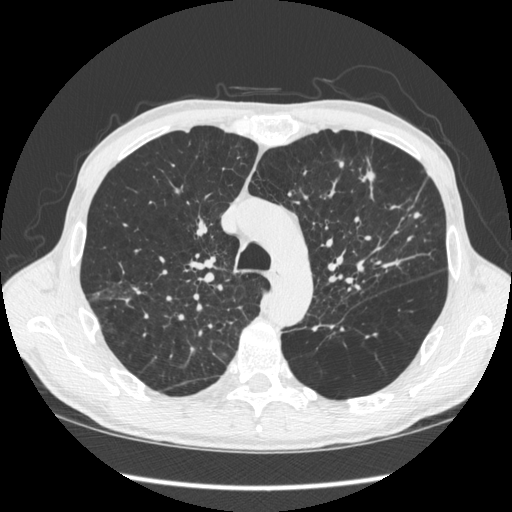
One axial slice (413 of 583, counting up from the lowest) of a chest CT acquired at 120 kVp with the STANDARD kernel; the image is 360 mm wide and the slice is 1.25 mm thick.
Two pulmonary nodules on this slice, listed from the image's left to its right. (1) Pulmonary nodule outlined by all four readers; box left=365, top=169, right=375, bottom=182 (the union of the readers' outlines on this slice); median longest diameter on this slice 8.3 mm (readers' outlines 6.0–10.1 mm). Ratings, median across the readers with their spread, for the whole nodule: texture 5/5 (solid), all four readers agreeing; median margin 4.5/5 (readers ranged 3/5 to 5/5 (circumscribed)); median sphericity 3/5 (ovoid) (readers ranged 2/5 to 5/5 (round)); calcification absent from all four readers; internal structure soft tissue, all four readers agreeing; median subtlety 4.5/5 (readers ranged 3–5); median malignancy likelihood 4.5/5 (readers ranged 2–5). (2) Pulmonary nodule at left=413, top=212, right=422, bottom=219 (box = the union of the readers' outlines on this slice), outlined by two of the four readers; longest diameter on this slice 6.0–6.7 mm across the two outlines. Ratings across the readers, for the whole nodule: texture 5/5 (solid) from both readers; margin 5/5 (circumscribed) from both readers; sphericity from 3/5 (ovoid) to 4/5 across the two readers; calcification absent, both readers agreeing; internal structure soft tissue, both readers agreeing; subtlety from 2/5 to 4/5 across the two readers; malignancy likelihood 3/5, both readers agreeing. Scale key (1–5): texture non-solid→solid, margin indistinct→circumscribed, sphericity linear→round, subtlety extremely subtle→obvious, malignancy likelihood highly unlikely→highly suspicious of cancer. Box edges are in pixels from the top-left corner of the image.